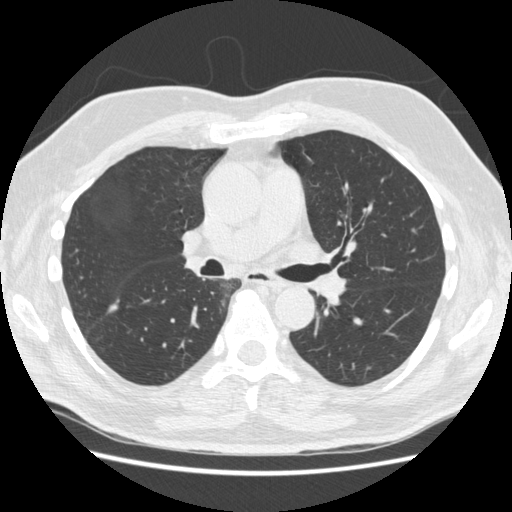
One axial slice (298 of 557, counting up from the lowest) of a chest CT acquired at 120 kVp with the STANDARD kernel; the image is 360 mm wide and the slice is 1.25 mm thick.
Pulmonary nodule at left=107, top=303, right=119, bottom=314 (box = the union of the readers' outlines on this slice), outlined by all four readers; median longest diameter on this slice 8.8 mm (readers' outlines 7.5–10.9 mm). Ratings, median across the readers with their spread, for the whole nodule: median texture 5/5 (solid) (readers ranged 4/5 to 5/5 (solid)); margin 3.5/5 at the median of four readers, spread 3/5 to 5/5 (circumscribed); median sphericity 3/5 (ovoid) (readers ranged 2/5 to 3/5 (ovoid)); calcification absent, all four readers agreeing; internal structure soft tissue, all four readers agreeing; subtlety 5/5 at the median of four readers, spread 4–5; median malignancy likelihood 4/5 (readers ranged 2–5). Scale key (1–5): texture non-solid→solid, margin indistinct→circumscribed, sphericity linear→round, subtlety extremely subtle→obvious, malignancy likelihood highly unlikely→highly suspicious of cancer. Box edges are in pixels from the top-left corner of the image.